One axial slice (42 of 123, counting up from the lowest) of a chest CT acquired at 140 kVp with the STANDARD kernel; the image is 360 mm wide and the slice is 2.50 mm thick.
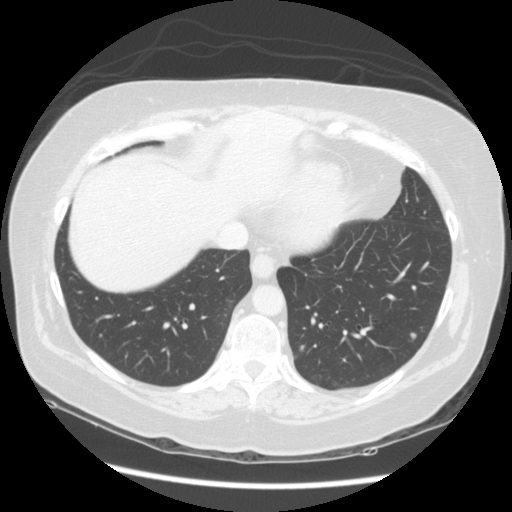
Two pulmonary nodules on this slice, listed from the image's left to its right. (1) Pulmonary nodule at left=299, top=344, right=305, bottom=351 (box = the union of the readers' outlines on this slice), outlined by three of the four readers; median longest diameter on this slice 5.1 mm (readers' outlines 3.5–5.5 mm). Ratings, median across the readers with their spread, for the whole nodule: median texture 5/5 (solid) (readers ranged 4/5 to 5/5 (solid)); median margin 4/5 (readers ranged 2/5 to 5/5 (circumscribed)); median sphericity 4/5 (readers ranged 4/5 to 5/5 (round)); calcification absent from all three readers; internal structure soft tissue from all three readers; subtlety 3/5 at the median of three readers, spread 3–4; malignancy likelihood 3/5 at the median of three readers, spread 2–4. (2) Pulmonary nodule, outlined by two of the four readers. Box on this slice left=410, top=332, right=417, bottom=341, the union of the readers' outlines on this slice; longest diameter on this slice 6.1 mm on average over the two outlines (5.7–6.5 mm). Ratings, by the readers' most common answer with dissent counted, for the whole nodule: texture split among the readers: 3/5 (part-solid) (one), 4/5 (one); margin split among the readers: 1/5 (indistinct) (one), 3/5 (one); sphericity split among the readers: 3/5 (ovoid) (one), 4/5 (one); calcification absent, both readers agreeing; internal structure soft tissue, both readers agreeing; subtlety split among the readers: 3/5 (one), 4/5 (one); malignancy likelihood 3/5, both readers agreeing. Scale key (1–5): texture non-solid→solid, margin indistinct→circumscribed, sphericity linear→round, subtlety extremely subtle→obvious, malignancy likelihood highly unlikely→highly suspicious of cancer. Box edges are in pixels from the top-left corner of the image.